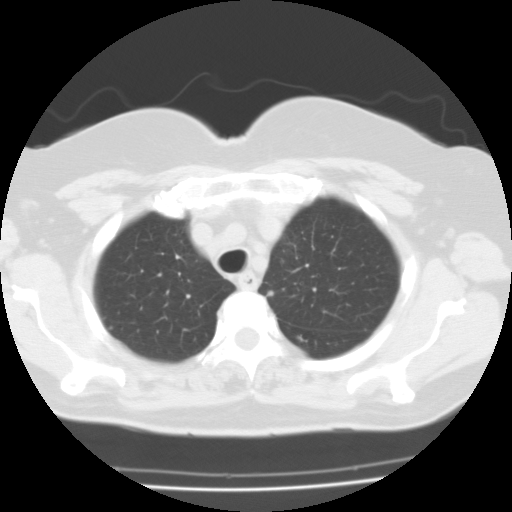
Axial slice 91 of 112 of a chest CT (slice 1 is the lowest), reconstructed with the FC01 kernel at 135 kVp; 3.00 mm slice thickness and 333 mm image width.
Pulmonary nodule, outlined by one of the four readers. Box on this slice left=267, top=290, right=274, bottom=296, that reader's outline on this slice; longest diameter on this slice 5.0 mm. That reader's ratings, for the whole nodule: texture 5/5 (solid); margin 3/5; sphericity 5/5 (round); calcification absent; internal structure soft tissue; subtlety 5/5; malignancy likelihood 3/5. Scale key (1–5): texture non-solid→solid, margin indistinct→circumscribed, sphericity linear→round, subtlety extremely subtle→obvious, malignancy likelihood highly unlikely→highly suspicious of cancer. Box edges are in pixels from the top-left corner of the image.